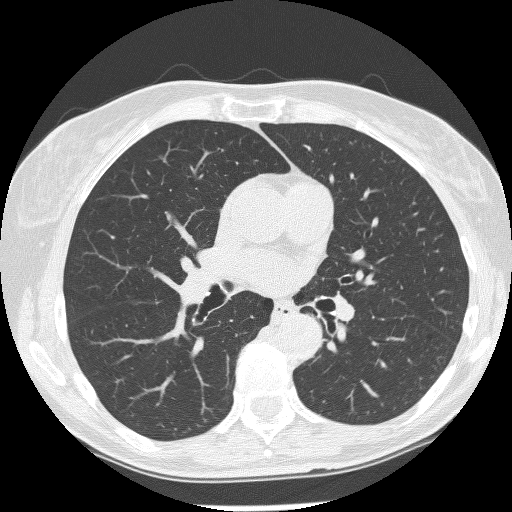
One axial slice (133 of 245, counting up from the lowest) of a chest CT acquired at 120 kVp with the BONE kernel; the image is 303 mm wide and the slice is 1.25 mm thick.
This slice carries no reader outline of a nodule 3 mm or larger.